Chest CT, axial plane, 120 kVp, kernel LUNG. Slice 40/133 from the bottom of the scan; thickness 2.50 mm; image width 360 mm.
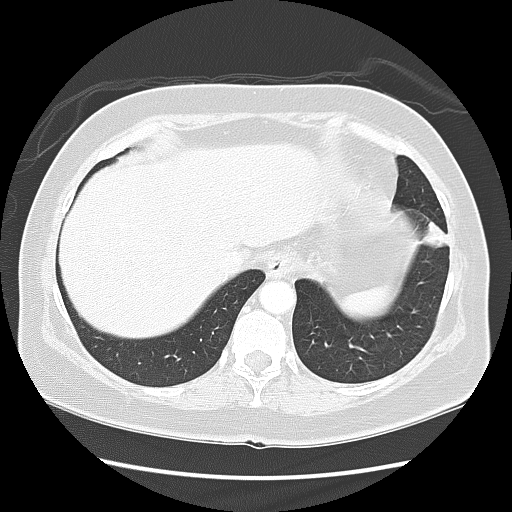
Pulmonary nodule outlined by all four readers; box left=420, top=221, right=447, bottom=250 (the union of the readers' outlines on this slice); median longest diameter on this slice 20.5 mm (readers' outlines 19.8–20.9 mm). Median ratings and the readers' spread, for the whole nodule: texture 5/5 (solid) at the median of four readers, spread 4/5 to 5/5 (solid); median margin 5/5 (circumscribed) (readers ranged 4/5 to 5/5 (circumscribed)); median sphericity 3.5/5 (readers ranged 3/5 (ovoid) to 5/5 (round)); calcification absent, all four readers agreeing; internal structure soft tissue from all four readers; subtlety 5/5 at the median of four readers, spread 4–5; malignancy likelihood 4/5 at the median of four readers, spread 4–5. Scale key (1–5): texture non-solid→solid, margin indistinct→circumscribed, sphericity linear→round, subtlety extremely subtle→obvious, malignancy likelihood highly unlikely→highly suspicious of cancer. Box edges are in pixels from the top-left corner of the image.